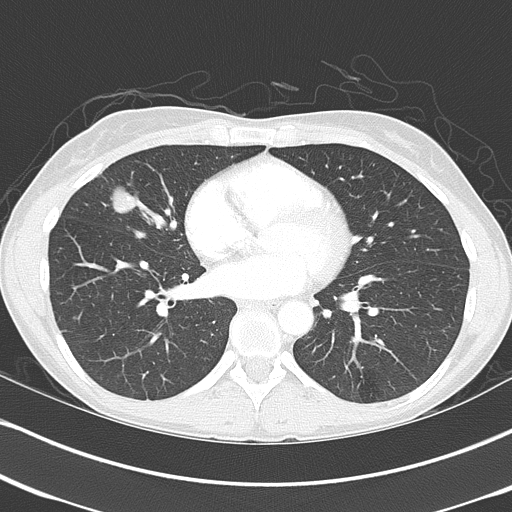
Chest CT, axial plane, 120 kVp, kernel B70f. Slice 188/368 from the bottom of the scan; thickness 2.00 mm; image width 319 mm.
Pulmonary nodule outlined by all four readers; box left=110, top=184, right=137, bottom=215 (the union of the readers' outlines on this slice); longest diameter on this slice 18.5 mm on average over the four outlines (17.5–19.7 mm). Ratings, by the readers' most common answer with dissent counted, for the whole nodule: texture 5/5 (solid), all four readers agreeing; margin 4/5 by two of four readers; the rest gave 2/5 (one), 5/5 (circumscribed) (one); most readers (three of four) put sphericity at 3/5 (ovoid), others 2/5 (one); calcification split among the readers: laminated calcification (one), absent (one), popcorn calcification (one), non-central calcification (one); internal structure soft tissue from all four readers; subtlety 5/5 from all four readers; malignancy likelihood split among the readers: 1/5 (one), 2/5 (one), 4/5 (one), 5/5 (one). Scale key (1–5): texture non-solid→solid, margin indistinct→circumscribed, sphericity linear→round, subtlety extremely subtle→obvious, malignancy likelihood highly unlikely→highly suspicious of cancer. Box edges are in pixels from the top-left corner of the image.